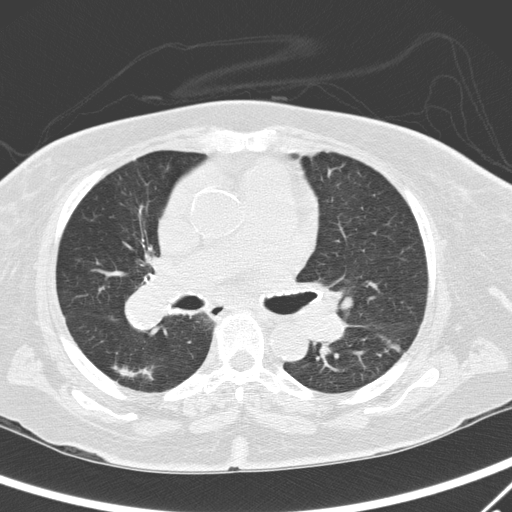
Axial slice 170 of 295 of a chest CT (slice 1 is the lowest), reconstructed with the D kernel at 120 kVp; 2.00 mm slice thickness and 349 mm image width.
Pulmonary nodule, outlined by one of the four readers. Box on this slice left=111, top=360, right=157, bottom=383, that reader's outline on this slice; longest diameter on this slice 31.4 mm. Ratings by that reader, for the whole nodule: texture 4/5; margin 1/5 (indistinct); sphericity 3/5 (ovoid); calcification absent; internal structure soft tissue; subtlety 5/5; malignancy likelihood 5/5. Scale key (1–5): texture non-solid→solid, margin indistinct→circumscribed, sphericity linear→round, subtlety extremely subtle→obvious, malignancy likelihood highly unlikely→highly suspicious of cancer. Box edges are in pixels from the top-left corner of the image.